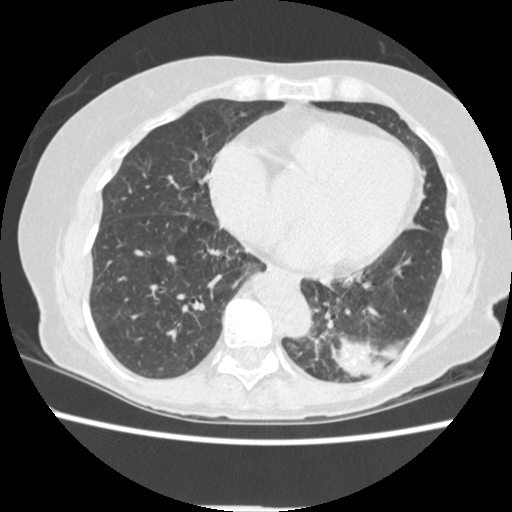
Slice 118/362 of a chest CT, counting up from the lowest; image width 320 mm, slice thickness 1.25 mm. Pulmonary nodule at left=332, top=338, right=384, bottom=376 (box = that reader's outline on this slice), outlined by one of the four readers; longest diameter on this slice 32.9 mm. Ratings by that reader, for the whole nodule: texture 5/5 (solid); margin 3/5; sphericity 4/5; calcification absent; internal structure soft tissue; subtlety 5/5; malignancy likelihood 4/5. Scale key (1–5): texture non-solid→solid, margin indistinct→circumscribed, sphericity linear→round, subtlety extremely subtle→obvious, malignancy likelihood highly unlikely→highly suspicious of cancer. Box edges are in pixels from the top-left corner of the image.
Acquired at 120 kVp and reconstructed with the STANDARD kernel.